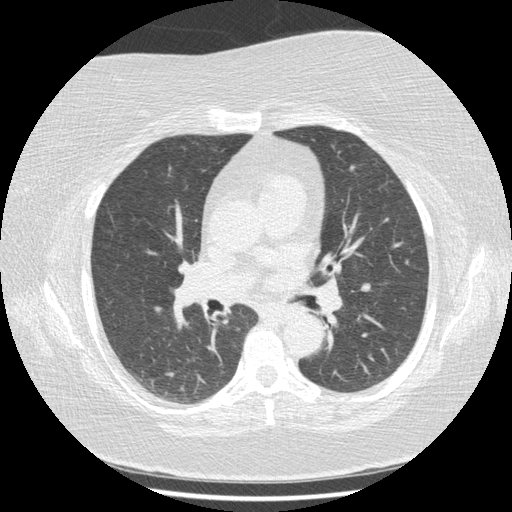
Slice 245/417 of a chest CT, counting up from the lowest; image width 360 mm, slice thickness 1.25 mm. Two pulmonary nodules on this slice, listed from the image's left to its right. (1) Pulmonary nodule at left=154, top=307, right=162, bottom=315 (box = that reader's outline on this slice), outlined by one of the four readers; longest diameter on this slice 7.0 mm. That reader's ratings, for the whole nodule: texture 4/5; margin 2/5; sphericity 3/5 (ovoid); calcification absent; internal structure soft tissue; subtlety 5/5; malignancy likelihood 3/5. (2) Pulmonary nodule outlined by all four readers; box left=359, top=282, right=372, bottom=293 (the union of the readers' outlines on this slice); longest diameter on this slice 8.6 mm on average over the four outlines (7.2–10.1 mm). The readers' prevailing ratings and who disagreed, for the whole nodule: texture 5/5 (solid), all four readers agreeing; most readers (three of four) put margin at 4/5, others 5/5 (circumscribed) (one); sphericity 3/5 (ovoid) by two of four readers; the rest gave 4/5 (one), 5/5 (round) (one); calcification absent, all four readers agreeing; internal structure soft tissue, all four readers agreeing; subtlety split among the readers: 4/5 (two), 5/5 (two); malignancy likelihood 3/5 by three of four readers; the rest gave 4/5 (one). Scale key (1–5): texture non-solid→solid, margin indistinct→circumscribed, sphericity linear→round, subtlety extremely subtle→obvious, malignancy likelihood highly unlikely→highly suspicious of cancer. Box edges are in pixels from the top-left corner of the image.
Acquired at 120 kVp and reconstructed with the STANDARD kernel.